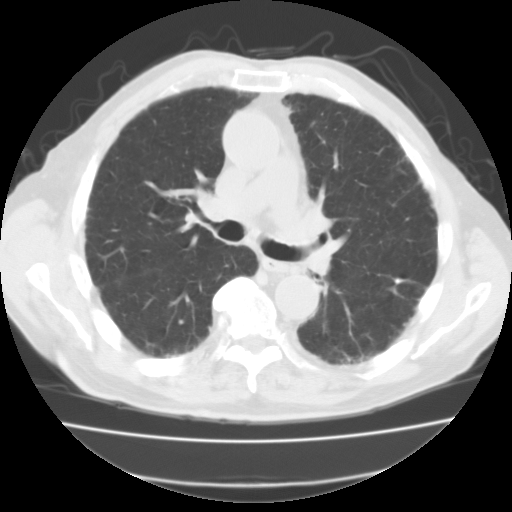
Axial slice 62 of 111 of a chest CT (slice 1 is the lowest), reconstructed with the FC01 kernel at 135 kVp; 3.00 mm slice thickness and 366 mm image width.
Pulmonary nodule, outlined by one of the four readers. Box on this slice left=394, top=278, right=402, bottom=284, that reader's outline on this slice; longest diameter on this slice 6.4 mm. Ratings by that reader, for the whole nodule: texture 5/5 (solid); margin 4/5; sphericity 3/5 (ovoid); calcification solid calcification; internal structure soft tissue; subtlety 4/5; malignancy likelihood 1/5. Scale key (1–5): texture non-solid→solid, margin indistinct→circumscribed, sphericity linear→round, subtlety extremely subtle→obvious, malignancy likelihood highly unlikely→highly suspicious of cancer. Box edges are in pixels from the top-left corner of the image.